Chest CT, axial plane, 120 kVp, kernel B30f. Slice 214/493 from the bottom of the scan; thickness 0.75 mm; image width 390 mm.
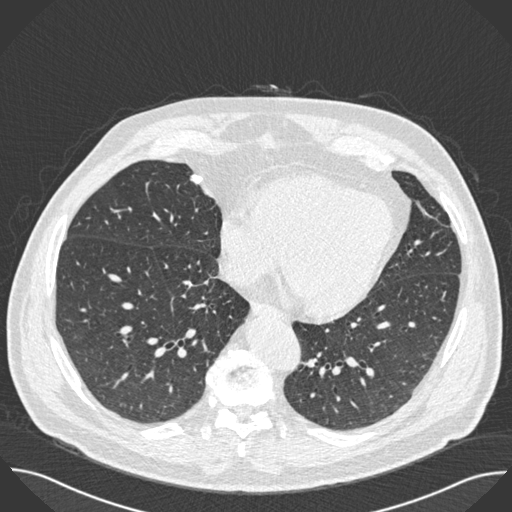
Pulmonary nodule outlined by all four readers; box left=190, top=174, right=203, bottom=185 (the union of the readers' outlines on this slice); longest diameter on this slice 9.8 mm on average over the four outlines (9.2–10.2 mm). Ratings, by the readers' most common answer with dissent counted, for the whole nodule: texture 5/5 (solid), all four readers agreeing; margin 5/5 (circumscribed) from all four readers; sphericity 4/5 by three of four readers; the rest gave 3/5 (ovoid) (one); calcification solid calcification by three of four readers, central calcification (one); internal structure soft tissue, all four readers agreeing; subtlety split among the readers: 4/5 (two), 5/5 (two); malignancy likelihood 1/5, all four readers agreeing. Scale key (1–5): texture non-solid→solid, margin indistinct→circumscribed, sphericity linear→round, subtlety extremely subtle→obvious, malignancy likelihood highly unlikely→highly suspicious of cancer. Box edges are in pixels from the top-left corner of the image.